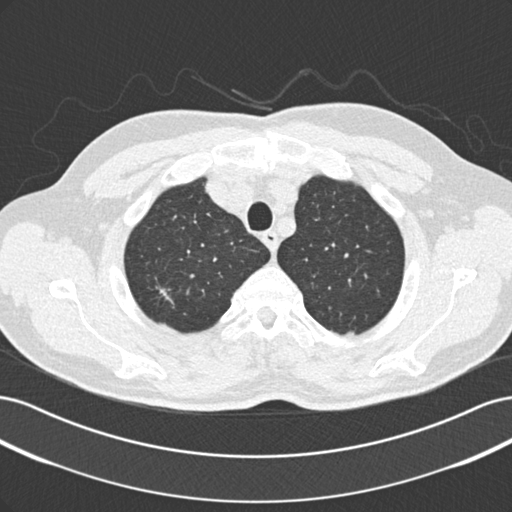
Axial slice 195 of 229 of a chest CT (slice 1 is the lowest), reconstructed with the B30f kernel at 120 kVp; 2.00 mm slice thickness and 360 mm image width.
Pulmonary nodule outlined by two of the four readers; box left=345, top=330, right=355, bottom=336 (the union of the readers' outlines on this slice); longest diameter on this slice 6.3 mm on average over the two outlines (5.4–7.2 mm). The readers' prevailing ratings and who disagreed, for the whole nodule: texture 5/5 (solid) from both readers; margin split among the readers: 4/5 (one), 5/5 (circumscribed) (one); sphericity split among the readers: 2/5 (one), 5/5 (round) (one); calcification absent, both readers agreeing; internal structure soft tissue from both readers; subtlety split among the readers: 3/5 (one), 4/5 (one); malignancy likelihood split among the readers: 2/5 (one), 3/5 (one). Scale key (1–5): texture non-solid→solid, margin indistinct→circumscribed, sphericity linear→round, subtlety extremely subtle→obvious, malignancy likelihood highly unlikely→highly suspicious of cancer. Box edges are in pixels from the top-left corner of the image.